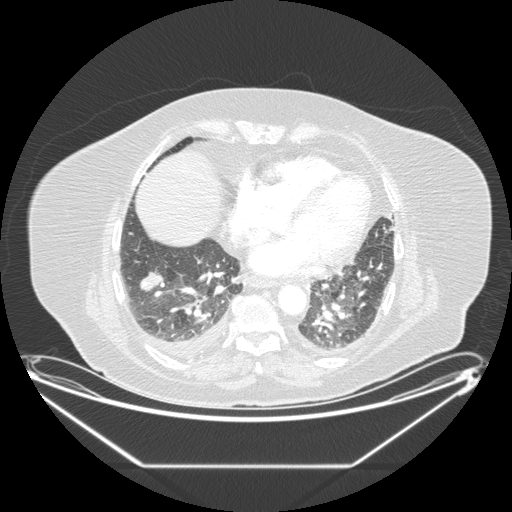
One axial slice (65 of 206, counting up from the lowest) of a chest CT acquired at 120 kVp with the STANDARD kernel; the image is 460 mm wide and the slice is 1.25 mm thick.
Pulmonary nodule, outlined by all four readers. Box on this slice left=138, top=270, right=165, bottom=293, the union of the readers' outlines on this slice; the four outlines give a longest diameter on this slice between 22.5 and 24.5 mm. Ratings across the readers, for the whole nodule: texture from 4/5 to 5/5 (solid) across the four readers; margin 4/5, all four readers agreeing; sphericity from 3/5 (ovoid) to 5/5 (round) across the four readers; calcification absent, all four readers agreeing; internal structure soft tissue, all four readers agreeing; subtlety 4–5/5 (the readers disagree); malignancy likelihood from 3/5 to 5/5 across the four readers. Scale key (1–5): texture non-solid→solid, margin indistinct→circumscribed, sphericity linear→round, subtlety extremely subtle→obvious, malignancy likelihood highly unlikely→highly suspicious of cancer. Box edges are in pixels from the top-left corner of the image.